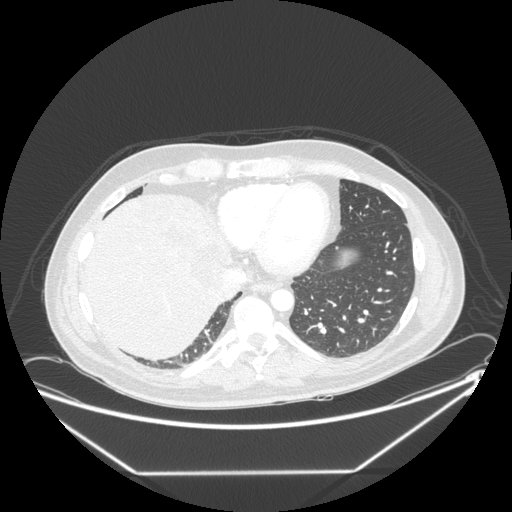
Chest CT, axial plane, 120 kVp, kernel STANDARD. Slice 76/246 from the bottom of the scan; thickness 1.25 mm; image width 440 mm.
Pulmonary nodule, outlined by one of the four readers. Box on this slice left=335, top=246, right=339, bottom=250, that reader's outline on this slice; longest diameter on this slice 3.8 mm. That reader's ratings, for the whole nodule: texture 5/5 (solid); margin 5/5 (circumscribed); sphericity 5/5 (round); calcification absent; internal structure soft tissue; subtlety 1/5; malignancy likelihood 2/5. Scale key (1–5): texture non-solid→solid, margin indistinct→circumscribed, sphericity linear→round, subtlety extremely subtle→obvious, malignancy likelihood highly unlikely→highly suspicious of cancer. Box edges are in pixels from the top-left corner of the image.